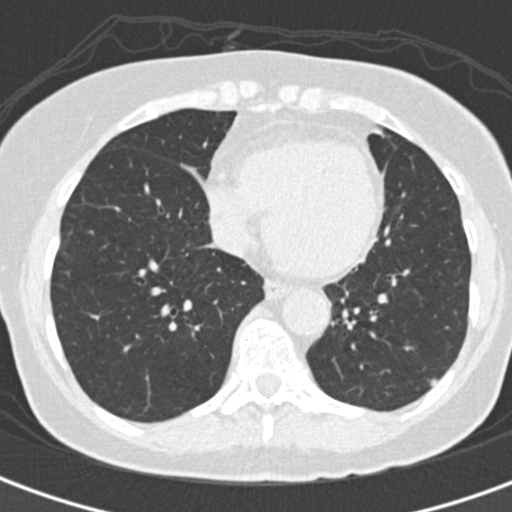
Axial slice 74 of 193 of a chest CT (slice 1 is the lowest), reconstructed with the B30f kernel at 120 kVp; 2.00 mm slice thickness and 280 mm image width.
Pulmonary nodule, outlined by all four readers. Box on this slice left=428, top=378, right=440, bottom=387, the union of the readers' outlines on this slice; the four outlines give a longest diameter on this slice between 4.7 and 6.2 mm. The readers' ratings, as ranges where they differ, for the whole nodule: texture from 4/5 to 5/5 (solid) across the four readers; margin from 4/5 to 5/5 (circumscribed) across the four readers; sphericity from 2/5 to 5/5 (round) across the four readers; calcification absent from all four readers; internal structure soft tissue, all four readers agreeing; subtlety from 2/5 to 4/5 across the four readers; malignancy likelihood 2–3/5 (the readers disagree). Scale key (1–5): texture non-solid→solid, margin indistinct→circumscribed, sphericity linear→round, subtlety extremely subtle→obvious, malignancy likelihood highly unlikely→highly suspicious of cancer. Box edges are in pixels from the top-left corner of the image.